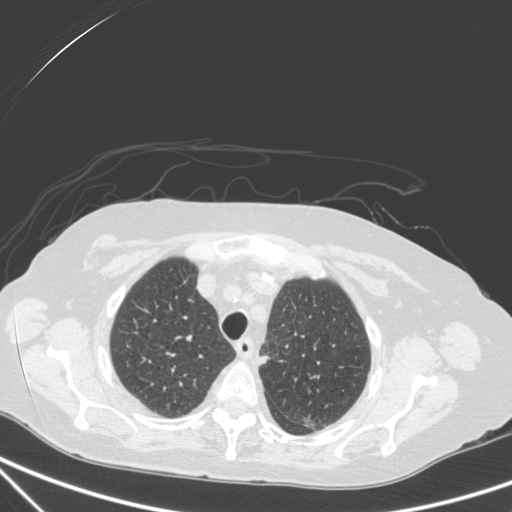
Axial chest CT slice 273 of 350 (counted from the lowest slice); tube voltage 120 kVp, convolution kernel C; slices 1.50 mm thick, image width 371 mm.
No nodule of 3 mm or larger was outlined by any of the four readers on this slice.